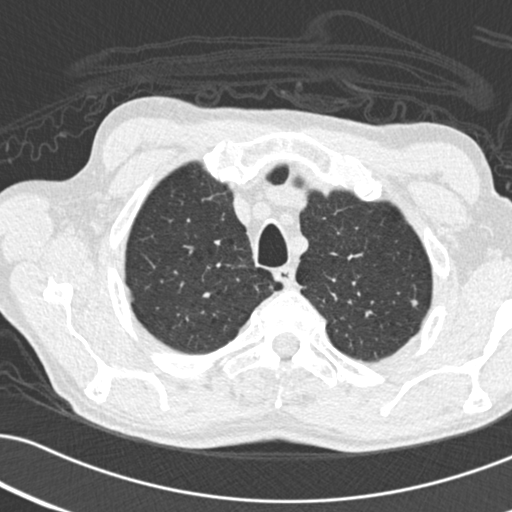
Axial chest CT slice 179 of 209 (counted from the lowest slice); tube voltage 120 kVp, convolution kernel B30f; slices 2.00 mm thick, image width 320 mm.
Pulmonary nodule outlined by three of the four readers; box left=411, top=299, right=419, bottom=308 (the union of the readers' outlines on this slice); median longest diameter on this slice 5.3 mm (readers' outlines 5.0–6.2 mm). Median ratings and the readers' spread, for the whole nodule: median texture 5/5 (solid) (readers ranged 4/5 to 5/5 (solid)); margin 4/5 at the median of three readers, spread 3/5 to 5/5 (circumscribed); median sphericity 3/5 (ovoid) (readers ranged 3/5 (ovoid) to 4/5); calcification absent, all three readers agreeing; internal structure soft tissue, all three readers agreeing; median subtlety 2/5 (readers ranged 2–3); median malignancy likelihood 3/5 (readers ranged 2–3). Scale key (1–5): texture non-solid→solid, margin indistinct→circumscribed, sphericity linear→round, subtlety extremely subtle→obvious, malignancy likelihood highly unlikely→highly suspicious of cancer. Box edges are in pixels from the top-left corner of the image.